Chest CT, axial plane, 120 kVp, kernel B30f. Slice 50/193 from the bottom of the scan; thickness 2.00 mm; image width 360 mm.
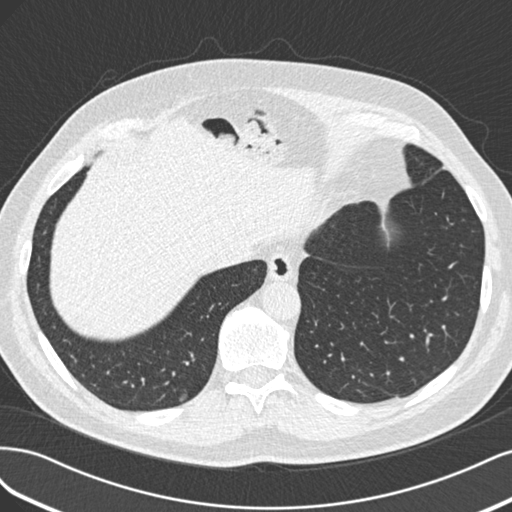
Pulmonary nodule, outlined by three of the four readers, two of them on this slice. Box on this slice left=180, top=395, right=186, bottom=402, the union of the readers' outlines on this slice; median longest diameter on this slice 5.7 mm (readers' outlines 5.5–6.0 mm). Median ratings and the readers' spread, for the whole nodule: median texture 5/5 (solid) (readers ranged 4/5 to 5/5 (solid)); margin 5/5 (circumscribed) at the median of three readers, spread 3/5 to 5/5 (circumscribed); sphericity 4/5 at the median of three readers, spread 4/5 to 5/5 (round); calcification absent from all three readers; internal structure soft tissue, all three readers agreeing; subtlety 5/5 at the median of three readers, spread 4–5; median malignancy likelihood 3/5 (readers ranged 3–5). Scale key (1–5): texture non-solid→solid, margin indistinct→circumscribed, sphericity linear→round, subtlety extremely subtle→obvious, malignancy likelihood highly unlikely→highly suspicious of cancer. Box edges are in pixels from the top-left corner of the image.